Axial chest CT slice 161 of 290 (counted from the lowest slice); tube voltage 120 kVp, convolution kernel B; slices 2.00 mm thick, image width 327 mm.
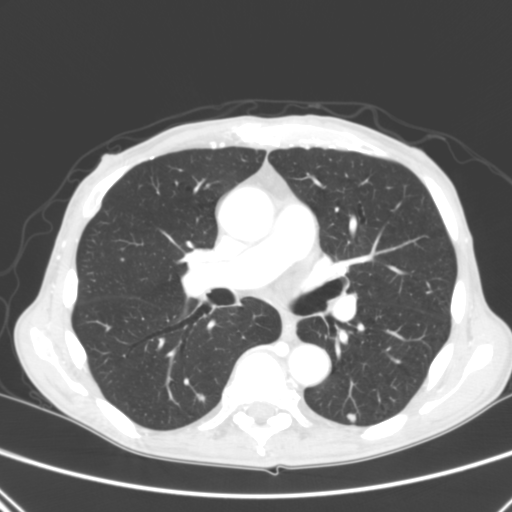
Two pulmonary nodules on this slice, listed from the image's left to its right. (1) Pulmonary nodule outlined by three of the four readers; box left=195, top=393, right=207, bottom=402 (the union of the readers' outlines on this slice); median longest diameter on this slice 5.9 mm (readers' outlines 5.5–9.2 mm). Median ratings and the readers' spread, for the whole nodule: texture 5/5 (solid) at the median of three readers, spread 3/5 (part-solid) to 5/5 (solid); margin 3/5 at the median of three readers, spread 2/5 to 4/5; median sphericity 3/5 (ovoid) (readers ranged 2/5 to 4/5); calcification absent, all three readers agreeing; internal structure soft tissue, all three readers agreeing; subtlety 4/5 at the median of three readers, spread 2–4; malignancy likelihood 3/5 at the median of three readers, spread 2–4. (2) Pulmonary nodule outlined by all four readers; box left=346, top=412, right=357, bottom=424 (the union of the readers' outlines on this slice); median longest diameter on this slice 7.5 mm (readers' outlines 6.9–8.1 mm). Ratings, median across the readers with their spread, for the whole nodule: texture 5/5 (solid) at the median of four readers, spread 4/5 to 5/5 (solid); margin 4/5 at the median of four readers, spread 2/5 to 4/5; sphericity 3/5 (ovoid) at the median of four readers, spread 3/5 (ovoid) to 4/5; calcification absent from all four readers; internal structure soft tissue, all four readers agreeing; subtlety 4.5/5 at the median of four readers, spread 4–5; malignancy likelihood 3/5 at the median of four readers, spread 3–4. Scale key (1–5): texture non-solid→solid, margin indistinct→circumscribed, sphericity linear→round, subtlety extremely subtle→obvious, malignancy likelihood highly unlikely→highly suspicious of cancer. Box edges are in pixels from the top-left corner of the image.